Axial chest CT slice 232 of 261 (counted from the lowest slice); tube voltage 120 kVp, convolution kernel STANDARD; slices 1.25 mm thick, image width 400 mm.
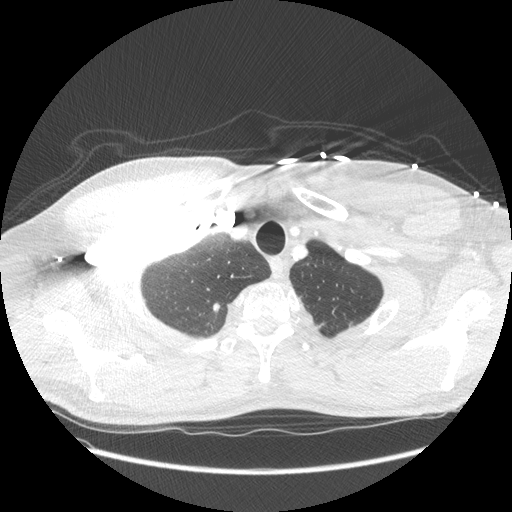
Pulmonary nodule at left=212, top=302, right=220, bottom=313 (box = the union of the readers' outlines on this slice), outlined by all four readers; longest diameter on this slice 7.4–8.4 mm across the four outlines. The readers' ratings, as ranges where they differ, for the whole nodule: texture 5/5 (solid), all four readers agreeing; margin from 3/5 to 5/5 (circumscribed) across the four readers; sphericity from 2/5 to 5/5 (round) across the four readers; calcification: absent (three), solid calcification (one); internal structure soft tissue from all four readers; subtlety from 2/5 to 5/5 across the four readers; malignancy likelihood rated between 1 and 3 out of 5 by the four readers. Scale key (1–5): texture non-solid→solid, margin indistinct→circumscribed, sphericity linear→round, subtlety extremely subtle→obvious, malignancy likelihood highly unlikely→highly suspicious of cancer. Box edges are in pixels from the top-left corner of the image.